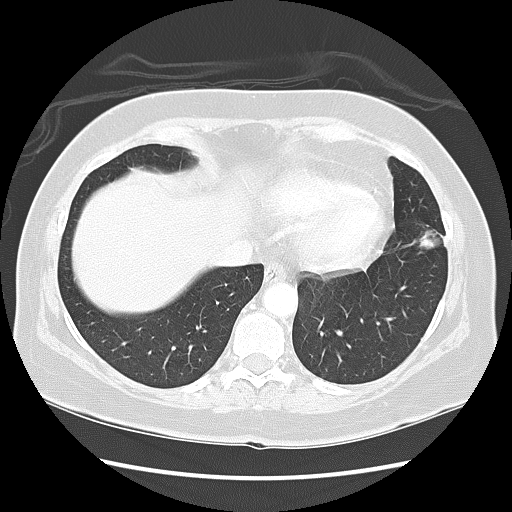
Axial chest CT slice 45 of 133 (counted from the lowest slice); tube voltage 120 kVp, convolution kernel LUNG; slices 2.50 mm thick, image width 360 mm.
Pulmonary nodule at left=417, top=227, right=444, bottom=250 (box = the union of the readers' outlines on this slice), outlined by all four readers; longest diameter on this slice 16.5–19.5 mm across the four outlines. The readers' ratings, as ranges where they differ, for the whole nodule: texture from 4/5 to 5/5 (solid) across the four readers; margin from 4/5 to 5/5 (circumscribed) across the four readers; sphericity from 3/5 (ovoid) to 5/5 (round) across the four readers; calcification absent from all four readers; internal structure soft tissue, all four readers agreeing; subtlety 4–5/5 (the readers disagree); malignancy likelihood rated between 4 and 5 out of 5 by the four readers. Scale key (1–5): texture non-solid→solid, margin indistinct→circumscribed, sphericity linear→round, subtlety extremely subtle→obvious, malignancy likelihood highly unlikely→highly suspicious of cancer. Box edges are in pixels from the top-left corner of the image.